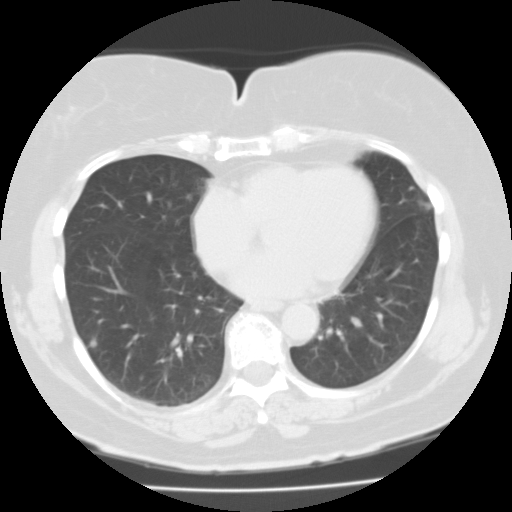
This is axial slice 52 of 112 (slice 1 is the lowest) of a chest CT; the image is 333 mm wide and the slice is 3.00 mm thick. Pulmonary nodule outlined by three of the four readers; box left=89, top=338, right=97, bottom=348 (the union of the readers' outlines on this slice); median longest diameter on this slice 6.7 mm (readers' outlines 6.5–7.0 mm). Median ratings and the readers' spread, for the whole nodule: texture 5/5 (solid) at the median of three readers, spread 4/5 to 5/5 (solid); median margin 3/5 (readers ranged 3/5 to 4/5); sphericity 5/5 (round) at the median of three readers, spread 4/5 to 5/5 (round); calcification absent, all three readers agreeing; internal structure soft tissue, all three readers agreeing; subtlety 4/5 at the median of three readers, spread 4–5; malignancy likelihood 3/5 from all three readers. Scale key (1–5): texture non-solid→solid, margin indistinct→circumscribed, sphericity linear→round, subtlety extremely subtle→obvious, malignancy likelihood highly unlikely→highly suspicious of cancer. Box edges are in pixels from the top-left corner of the image.
Acquired at 135 kVp and reconstructed with the FC01 kernel.